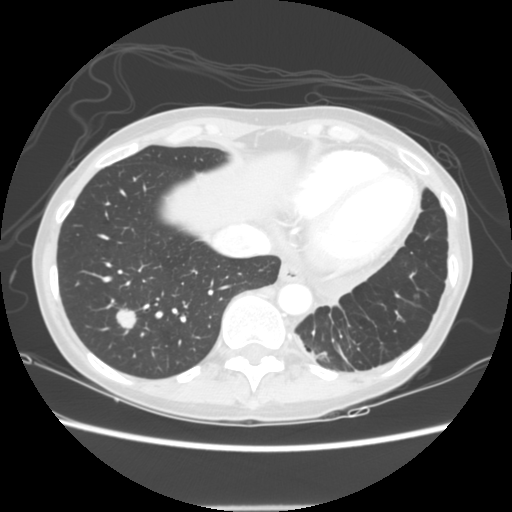
Slice 48/144 of a chest CT, counting up from the lowest; image width 340 mm, slice thickness 2.50 mm. Pulmonary nodule at left=115, top=308, right=138, bottom=329 (box = the union of the readers' outlines on this slice), outlined by all four readers; median longest diameter on this slice 15.0 mm (readers' outlines 14.8–16.5 mm). Ratings, median across the readers with their spread, for the whole nodule: texture 5/5 (solid), all four readers agreeing; margin 4.5/5 at the median of four readers, spread 4/5 to 5/5 (circumscribed); sphericity 4/5 at the median of four readers, spread 3/5 (ovoid) to 5/5 (round); calcification absent, all four readers agreeing; internal structure soft tissue from all four readers; subtlety 5/5, all four readers agreeing; median malignancy likelihood 4/5 (readers ranged 3–5). Scale key (1–5): texture non-solid→solid, margin indistinct→circumscribed, sphericity linear→round, subtlety extremely subtle→obvious, malignancy likelihood highly unlikely→highly suspicious of cancer. Box edges are in pixels from the top-left corner of the image.
Acquired at 120 kVp and reconstructed with the STANDARD kernel.